Axial chest CT slice 139 of 232 (counted from the lowest slice); tube voltage 120 kVp, convolution kernel STANDARD; slices 1.25 mm thick, image width 400 mm.
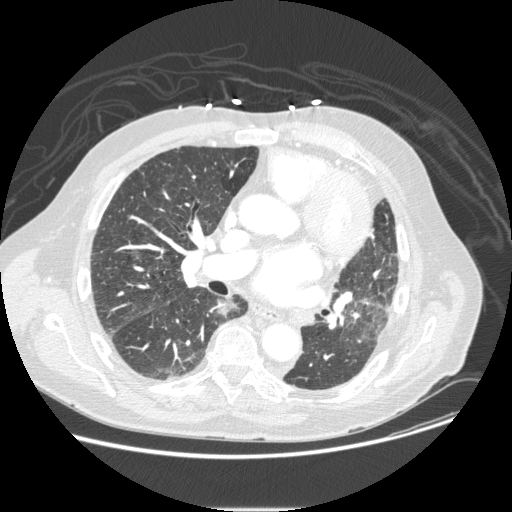
Pulmonary nodule outlined by three of the four readers; box left=215, top=298, right=241, bottom=319 (the union of the readers' outlines on this slice); longest diameter on this slice 19.4 mm on average over the three outlines (17.8–20.8 mm). Ratings, by the readers' most common answer with dissent counted, for the whole nodule: most readers (two of three) put texture at 1/5 (non-solid), others 2/5 (one); margin 3/5 by two of three readers; the rest gave 2/5 (one); sphericity split among the readers: 2/5 (one), 3/5 (ovoid) (one), 4/5 (one); calcification absent from all three readers; internal structure soft tissue from all three readers; most readers (two of three) put subtlety at 4/5, others 3/5 (one); most readers (two of three) put malignancy likelihood at 4/5, others 2/5 (one). Scale key (1–5): texture non-solid→solid, margin indistinct→circumscribed, sphericity linear→round, subtlety extremely subtle→obvious, malignancy likelihood highly unlikely→highly suspicious of cancer. Box edges are in pixels from the top-left corner of the image.